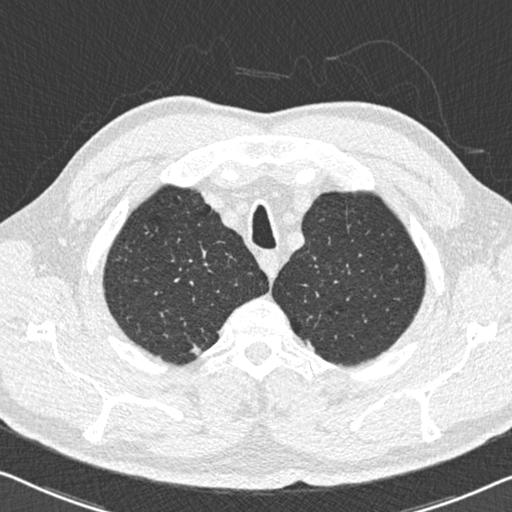
Chest CT, axial plane, 120 kVp, kernel B30f. Slice 497/558 from the bottom of the scan; thickness 0.75 mm; image width 332 mm.
Pulmonary nodule, outlined by all four readers, three of them on this slice. Box on this slice left=190, top=344, right=201, bottom=355, the union of the readers' outlines on this slice; longest diameter on this slice 7.3 mm on average over the three outlines (6.7–7.8 mm). Ratings, by the readers' most common answer with dissent counted, for the whole nodule: most readers (three of four) put texture at 5/5 (solid), others 4/5 (one); most readers (three of four) put margin at 4/5, others 5/5 (circumscribed) (one); sphericity 2/5 by three of four readers; the rest gave 5/5 (round) (one); calcification absent, all four readers agreeing; internal structure soft tissue from all four readers; subtlety 3/5 by two of four readers; the rest gave 4/5 (one), 5/5 (one); malignancy likelihood split among the readers: 2/5 (two), 3/5 (two). Scale key (1–5): texture non-solid→solid, margin indistinct→circumscribed, sphericity linear→round, subtlety extremely subtle→obvious, malignancy likelihood highly unlikely→highly suspicious of cancer. Box edges are in pixels from the top-left corner of the image.